Axial slice 140 of 267 of a chest CT (slice 1 is the lowest), reconstructed with the BONE kernel at 120 kVp; 1.25 mm slice thickness and 385 mm image width.
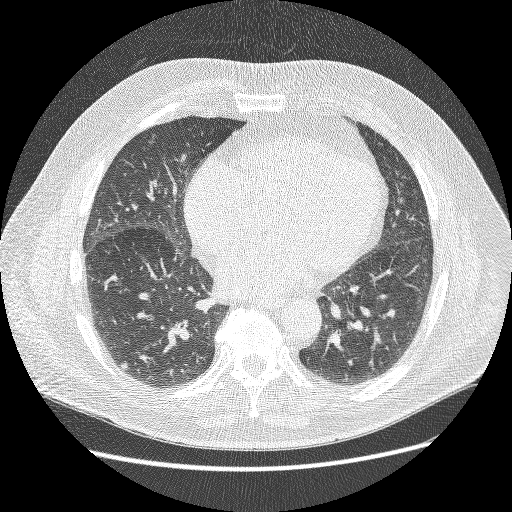
Pulmonary nodule outlined by all four readers; box left=119, top=361, right=128, bottom=370 (the union of the readers' outlines on this slice); longest diameter on this slice 6.8 mm on average over the four outlines (5.3–8.1 mm). The readers' prevailing ratings and who disagreed, for the whole nodule: texture 5/5 (solid) by three of four readers; the rest gave 4/5 (one); margin split among the readers: 4/5 (two), 5/5 (circumscribed) (two); sphericity 5/5 (round) by three of four readers; the rest gave 4/5 (one); calcification absent from all four readers; internal structure soft tissue from all four readers; subtlety 3/5 by two of four readers; the rest gave 2/5 (one), 4/5 (one); malignancy likelihood 3/5 by three of four readers; the rest gave 2/5 (one). Scale key (1–5): texture non-solid→solid, margin indistinct→circumscribed, sphericity linear→round, subtlety extremely subtle→obvious, malignancy likelihood highly unlikely→highly suspicious of cancer. Box edges are in pixels from the top-left corner of the image.